One axial slice (82 of 187, counting up from the lowest) of a chest CT acquired at 120 kVp with the B30f kernel; the image is 380 mm wide and the slice is 2.00 mm thick.
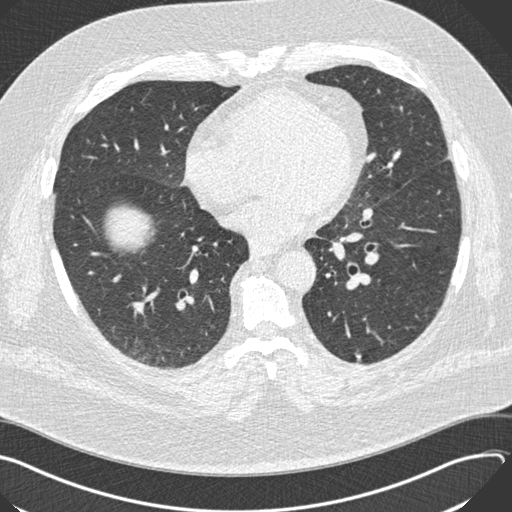
Pulmonary nodule, outlined by all four readers. Box on this slice left=353, top=353, right=361, bottom=360, the union of the readers' outlines on this slice; the four outlines give a longest diameter on this slice between 2.3 and 6.8 mm. Ratings across the readers, for the whole nodule: texture 5/5 (solid) from all four readers; margin from 4/5 to 5/5 (circumscribed) across the four readers; sphericity from 3/5 (ovoid) to 5/5 (round) across the four readers; calcification: solid calcification (three), absent (one); internal structure soft tissue from all four readers; subtlety rated between 4 and 5 out of 5 by the four readers; malignancy likelihood 1–5/5 (the readers disagree). Scale key (1–5): texture non-solid→solid, margin indistinct→circumscribed, sphericity linear→round, subtlety extremely subtle→obvious, malignancy likelihood highly unlikely→highly suspicious of cancer. Box edges are in pixels from the top-left corner of the image.